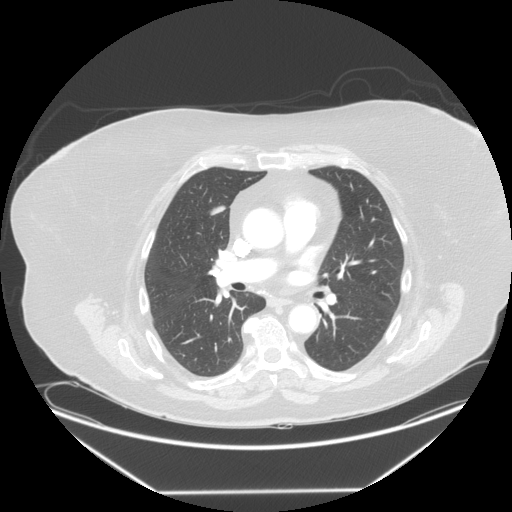
One axial slice (81 of 139, counting up from the lowest) of a chest CT acquired at 120 kVp with the STANDARD kernel; the image is 460 mm wide and the slice is 2.50 mm thick.
Pulmonary nodule outlined by three of the four readers; box left=209, top=206, right=226, bottom=216 (the union of the readers' outlines on this slice); longest diameter on this slice 15.0–16.5 mm across the three outlines. Ratings across the readers, for the whole nodule: texture 5/5 (solid) from all three readers; margin from 4/5 to 5/5 (circumscribed) across the three readers; sphericity from 3/5 (ovoid) to 5/5 (round) across the three readers; calcification absent from all three readers; internal structure soft tissue from all three readers; subtlety 5/5 from all three readers; malignancy likelihood 3–5/5 (the readers disagree). Scale key (1–5): texture non-solid→solid, margin indistinct→circumscribed, sphericity linear→round, subtlety extremely subtle→obvious, malignancy likelihood highly unlikely→highly suspicious of cancer. Box edges are in pixels from the top-left corner of the image.